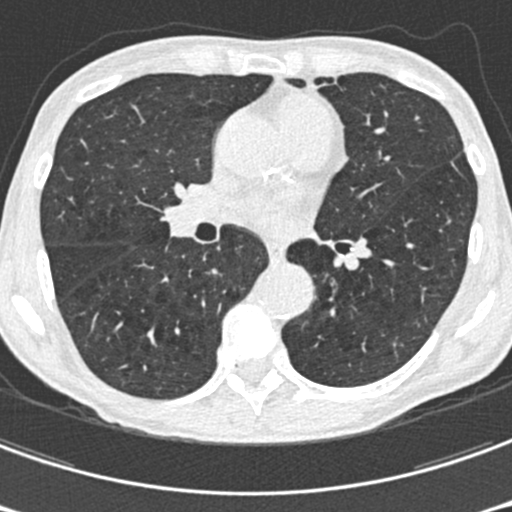
Axial chest CT slice 332 of 633 (counted from the lowest slice); tube voltage 120 kVp, convolution kernel B30f; slices 0.60 mm thick, image width 277 mm.
The readers outlined no nodule of 3 mm or more on this slice.